One axial slice (203 of 433, counting up from the lowest) of a chest CT acquired at 120 kVp with the STANDARD kernel; the image is 280 mm wide and the slice is 1.25 mm thick.
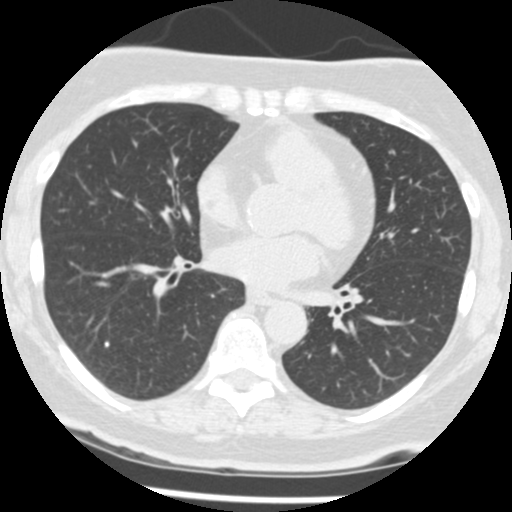
Pulmonary nodule outlined by three of the four readers; box left=102, top=340, right=110, bottom=348 (the union of the readers' outlines on this slice); median longest diameter on this slice 3.9 mm (readers' outlines 3.5–4.7 mm). Median ratings and the readers' spread, for the whole nodule: texture 5/5 (solid), all three readers agreeing; margin 5/5 (circumscribed) from all three readers; sphericity 5/5 (round) from all three readers; calcification solid calcification from all three readers; internal structure soft tissue, all three readers agreeing; subtlety 5/5 from all three readers; malignancy likelihood 1/5 from all three readers. Scale key (1–5): texture non-solid→solid, margin indistinct→circumscribed, sphericity linear→round, subtlety extremely subtle→obvious, malignancy likelihood highly unlikely→highly suspicious of cancer. Box edges are in pixels from the top-left corner of the image.